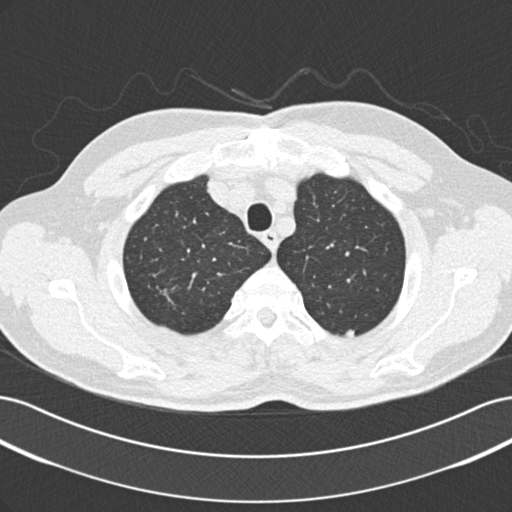
Chest CT, axial plane, 120 kVp, kernel B30f. Slice 194/229 from the bottom of the scan; thickness 2.00 mm; image width 360 mm.
Pulmonary nodule, outlined by two of the four readers. Box on this slice left=345, top=329, right=355, bottom=338, the union of the readers' outlines on this slice; longest diameter on this slice 7.7 mm on average over the two outlines (7.6–7.9 mm). The readers' prevailing ratings and who disagreed, for the whole nodule: texture 5/5 (solid) from both readers; margin split among the readers: 4/5 (one), 5/5 (circumscribed) (one); sphericity split among the readers: 2/5 (one), 5/5 (round) (one); calcification absent from both readers; internal structure soft tissue, both readers agreeing; subtlety split among the readers: 3/5 (one), 4/5 (one); malignancy likelihood split among the readers: 2/5 (one), 3/5 (one). Scale key (1–5): texture non-solid→solid, margin indistinct→circumscribed, sphericity linear→round, subtlety extremely subtle→obvious, malignancy likelihood highly unlikely→highly suspicious of cancer. Box edges are in pixels from the top-left corner of the image.